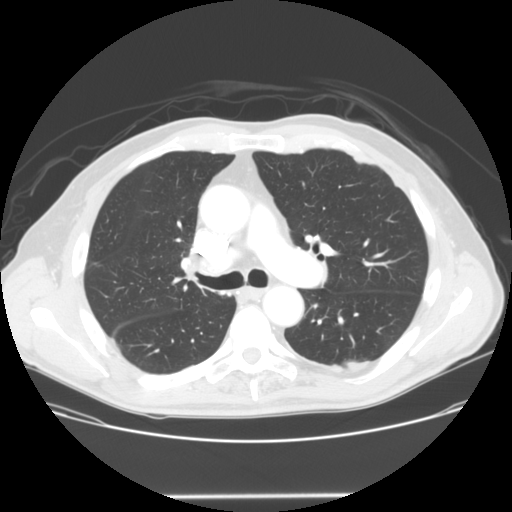
Slice 82/128 of a chest CT, counting up from the lowest; image width 380 mm, slice thickness 2.50 mm. The readers outlined no nodule of 3 mm or more on this slice.
Tube voltage 120 kVp; convolution kernel STANDARD.